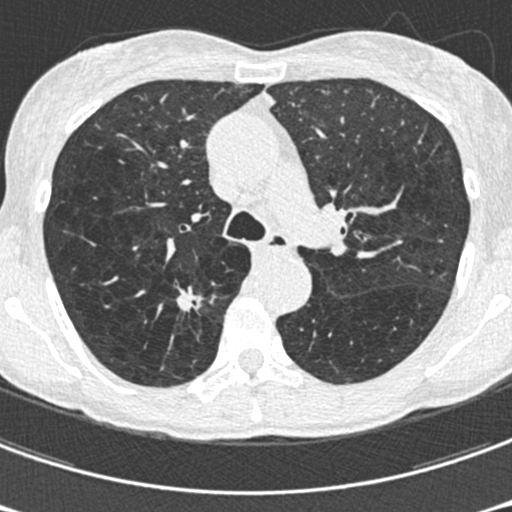
Axial slice 413 of 633 of a chest CT (slice 1 is the lowest), reconstructed with the B30f kernel at 120 kVp; 0.60 mm slice thickness and 277 mm image width.
Pulmonary nodule outlined by all four readers; box left=176, top=286, right=204, bottom=313 (the union of the readers' outlines on this slice); longest diameter on this slice 15.3 mm on average over the four outlines (14.6–16.9 mm). Ratings, by the readers' most common answer with dissent counted, for the whole nodule: texture 5/5 (solid) from all four readers; margin 2/5 by two of four readers; the rest gave 1/5 (indistinct) (one), 3/5 (one); sphericity 3/5 (ovoid) by two of four readers; the rest gave 2/5 (one), 4/5 (one); calcification absent from all four readers; internal structure soft tissue from all four readers; subtlety 5/5 by three of four readers; the rest gave 4/5 (one); malignancy likelihood 5/5 by three of four readers; the rest gave 4/5 (one). Scale key (1–5): texture non-solid→solid, margin indistinct→circumscribed, sphericity linear→round, subtlety extremely subtle→obvious, malignancy likelihood highly unlikely→highly suspicious of cancer. Box edges are in pixels from the top-left corner of the image.